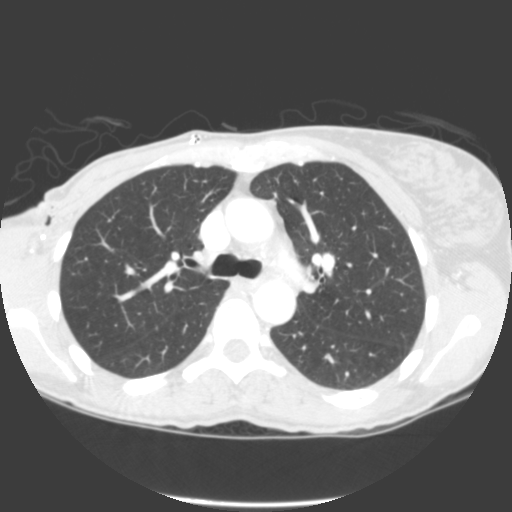
This is axial slice 205 of 325 (slice 1 is the lowest) of a chest CT; the image is 313 mm wide and the slice is 2.00 mm thick. None of the four readers outlined a nodule of 3 mm or more on this slice.
Scan settings: 120 kVp, B reconstruction kernel.